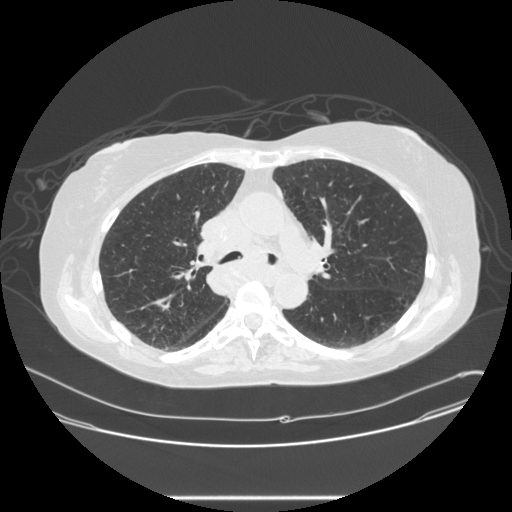
Chest CT, axial plane, 120 kVp, kernel STANDARD. Slice 161/257 from the bottom of the scan; thickness 1.25 mm; image width 403 mm.
Pulmonary nodule outlined by one of the four readers; box left=383, top=193, right=390, bottom=199 (that reader's outline on this slice); longest diameter on this slice 7.3 mm. Ratings by that reader, for the whole nodule: texture 1/5 (non-solid); margin 1/5 (indistinct); sphericity 4/5; calcification absent; internal structure soft tissue; subtlety 1/5; malignancy likelihood 3/5. Scale key (1–5): texture non-solid→solid, margin indistinct→circumscribed, sphericity linear→round, subtlety extremely subtle→obvious, malignancy likelihood highly unlikely→highly suspicious of cancer. Box edges are in pixels from the top-left corner of the image.